Chest CT, axial plane, 120 kVp, kernel STANDARD. Slice 39/141 from the bottom of the scan; thickness 2.50 mm; image width 360 mm.
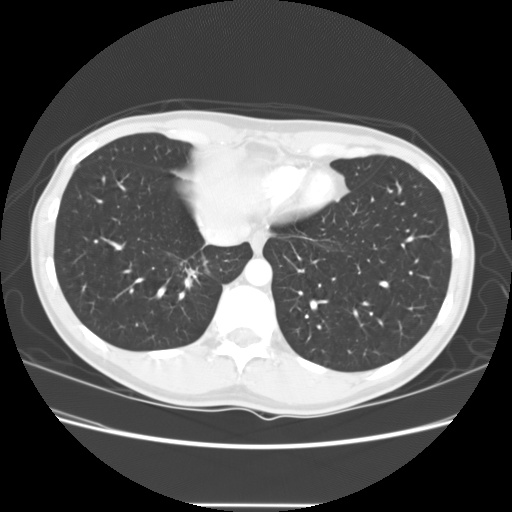
Pulmonary nodule, outlined four times (the source holds one more outline, not used), three of them on this slice. Box on this slice left=183, top=266, right=200, bottom=290, the union of the readers' outlines on this slice; longest diameter on this slice 13.1 mm on average over the three outlines (7.9–18.3 mm). The readers' prevailing ratings and who disagreed, for the whole nodule: texture 5/5 (solid), all four readers agreeing; most readers (three of four) put margin at 3/5, others 1/5 (indistinct) (one); sphericity split among the readers: 3/5 (ovoid) (two), 4/5 (two); calcification absent, all four readers agreeing; internal structure split among the readers: air (two), soft tissue (two); subtlety 5/5 from all four readers; malignancy likelihood 5/5, all four readers agreeing. Scale key (1–5): texture non-solid→solid, margin indistinct→circumscribed, sphericity linear→round, subtlety extremely subtle→obvious, malignancy likelihood highly unlikely→highly suspicious of cancer. Box edges are in pixels from the top-left corner of the image.